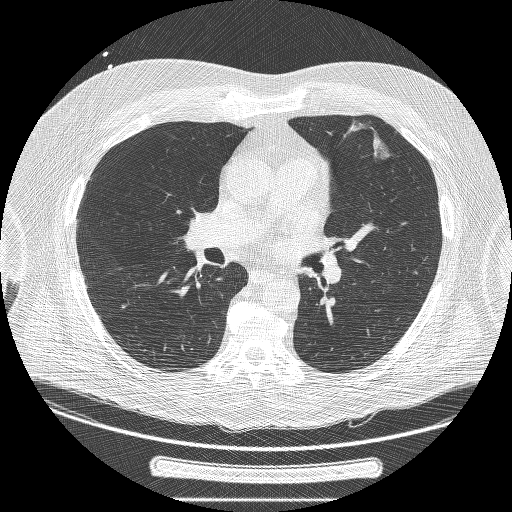
One axial slice (125 of 239, counting up from the lowest) of a chest CT acquired at 120 kVp with the BONE kernel; the image is 407 mm wide and the slice is 1.25 mm thick.
Pulmonary nodule outlined by two of the four readers; box left=346, top=120, right=393, bottom=161 (the union of the readers' outlines on this slice); longest diameter on this slice 41.0–42.8 mm across the two outlines. Ratings across the readers, for the whole nodule: texture from 3/5 (part-solid) to 5/5 (solid) across the two readers; margin from 1/5 (indistinct) to 3/5 across the two readers; sphericity from 1/5 (linear) to 3/5 (ovoid) across the two readers; calcification absent, both readers agreeing; internal structure soft tissue, both readers agreeing; subtlety 5/5 from both readers; malignancy likelihood 5/5 from both readers. Scale key (1–5): texture non-solid→solid, margin indistinct→circumscribed, sphericity linear→round, subtlety extremely subtle→obvious, malignancy likelihood highly unlikely→highly suspicious of cancer. Box edges are in pixels from the top-left corner of the image.